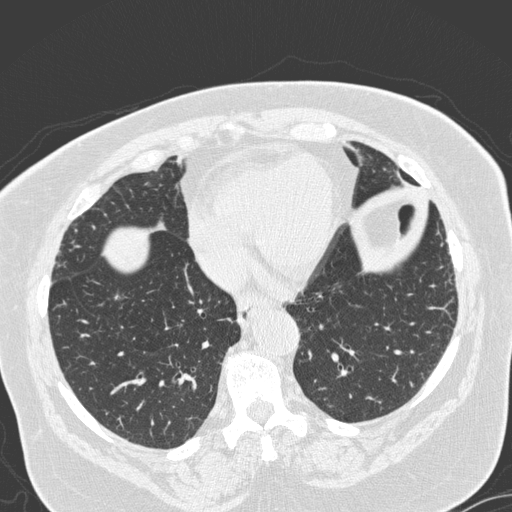
Slice 68/280 of a chest CT, counting up from the lowest; image width 341 mm, slice thickness 1.00 mm. Pulmonary nodule outlined by two of the four readers; box left=114, top=294, right=120, bottom=300 (the union of the readers' outlines on this slice); median longest diameter on this slice 3.4 mm (readers' outlines 2.4–4.5 mm). Ratings, median across the readers with their spread, for the whole nodule: texture 4.5/5 at the median of two readers, spread 4/5 to 5/5 (solid); median margin 4/5 (readers ranged 3/5 to 5/5 (circumscribed)); sphericity 4/5 at the median of two readers, spread 3/5 (ovoid) to 5/5 (round); calcification absent from both readers; internal structure soft tissue from both readers; subtlety 2.5/5 at the median of two readers, spread 2–3; malignancy likelihood 2.5/5 at the median of two readers, spread 2–3. Scale key (1–5): texture non-solid→solid, margin indistinct→circumscribed, sphericity linear→round, subtlety extremely subtle→obvious, malignancy likelihood highly unlikely→highly suspicious of cancer. Box edges are in pixels from the top-left corner of the image.
Tube voltage 120 kVp; convolution kernel D.